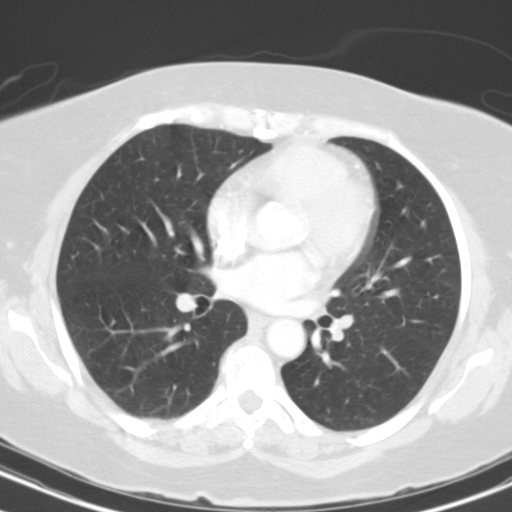
Axial chest CT slice 67 of 114 (counted from the lowest slice); tube voltage 130 kVp, convolution kernel B31s; slices 3.00 mm thick, image width 316 mm.
This slice carries no reader outline of a nodule 3 mm or larger.